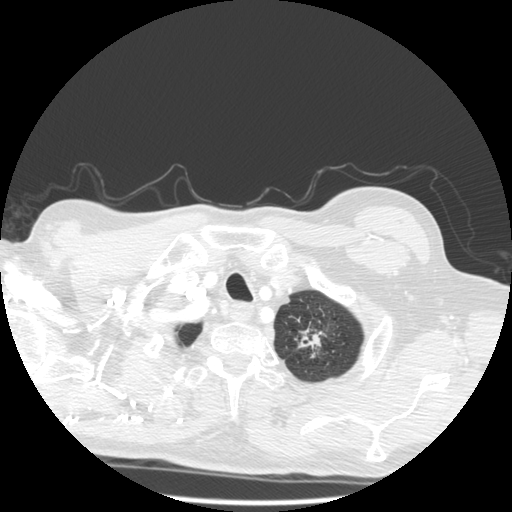
Axial chest CT slice 473 of 501 (counted from the lowest slice); tube voltage 140 kVp, convolution kernel STANDARD; slices 1.25 mm thick, image width 360 mm.
Pulmonary nodule at left=298, top=328, right=326, bottom=349 (box = the union of the readers' outlines on this slice), outlined by three of the four readers; median longest diameter on this slice 14.0 mm (readers' outlines 6.5–21.7 mm). Ratings, median across the readers with their spread, for the whole nodule: texture 5/5 (solid) at the median of three readers, spread 4/5 to 5/5 (solid); median margin 3/5 (readers ranged 1/5 (indistinct) to 5/5 (circumscribed)); sphericity 3/5 (ovoid) at the median of three readers, spread 2/5 to 5/5 (round); calcification absent, all three readers agreeing; internal structure soft tissue, all three readers agreeing; subtlety 5/5, all three readers agreeing; malignancy likelihood 5/5 at the median of three readers, spread 4–5. Scale key (1–5): texture non-solid→solid, margin indistinct→circumscribed, sphericity linear→round, subtlety extremely subtle→obvious, malignancy likelihood highly unlikely→highly suspicious of cancer. Box edges are in pixels from the top-left corner of the image.